Chest CT, axial plane, 120 kVp, kernel STANDARD. Slice 133/232 from the bottom of the scan; thickness 1.25 mm; image width 380 mm.
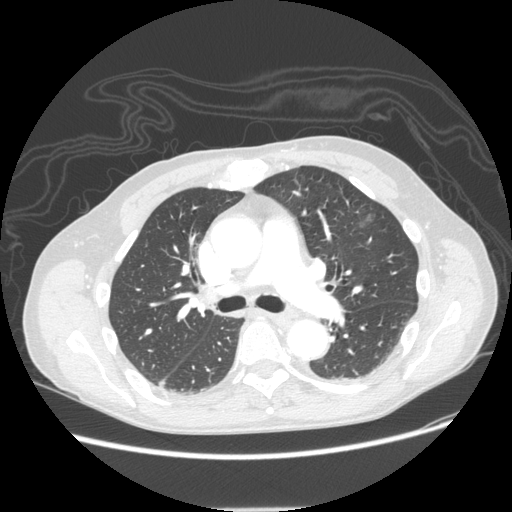
Pulmonary nodule, outlined by one of the four readers. Box on this slice left=358, top=213, right=374, bottom=229, that reader's outline on this slice; longest diameter on this slice 14.3 mm. That reader's ratings, for the whole nodule: texture 1/5 (non-solid); margin 1/5 (indistinct); sphericity 4/5; calcification absent; internal structure soft tissue; subtlety 2/5; malignancy likelihood 2/5. Scale key (1–5): texture non-solid→solid, margin indistinct→circumscribed, sphericity linear→round, subtlety extremely subtle→obvious, malignancy likelihood highly unlikely→highly suspicious of cancer. Box edges are in pixels from the top-left corner of the image.